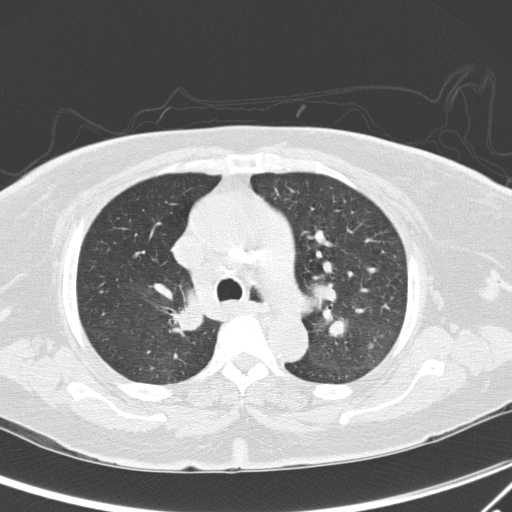
Axial chest CT slice 207 of 295 (counted from the lowest slice); 2.00 mm thick, image width 349 mm. Pulmonary nodule outlined by two of the four readers; box left=366, top=343, right=374, bottom=349 (the union of the readers' outlines on this slice); median longest diameter on this slice 4.3 mm (readers' outlines 2.5–6.1 mm). Ratings, median across the readers with their spread, for the whole nodule: median texture 3/5 (part-solid) (readers ranged 2/5 to 4/5); median margin 3/5 (readers ranged 1/5 (indistinct) to 5/5 (circumscribed)); median sphericity 4/5 (readers ranged 3/5 (ovoid) to 5/5 (round)); calcification absent, both readers agreeing; internal structure soft tissue, both readers agreeing; subtlety 2/5 at the median of two readers, spread 1–3; median malignancy likelihood 2.5/5 (readers ranged 2–3). Scale key (1–5): texture non-solid→solid, margin indistinct→circumscribed, sphericity linear→round, subtlety extremely subtle→obvious, malignancy likelihood highly unlikely→highly suspicious of cancer. Box edges are in pixels from the top-left corner of the image.
Tube voltage 120 kVp; convolution kernel D.